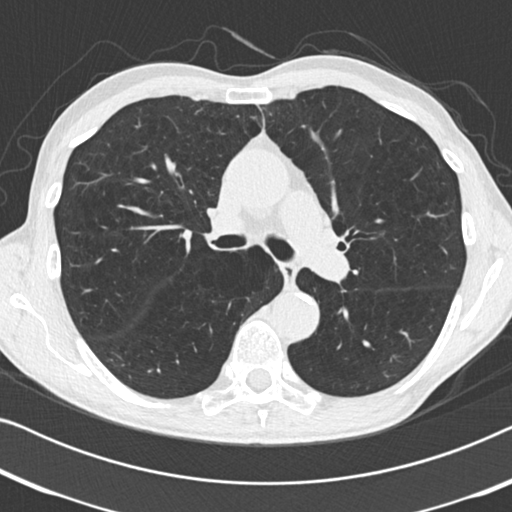
Axial chest CT slice 146 of 225 (counted from the lowest slice); tube voltage 120 kVp, convolution kernel B30f; slices 2.00 mm thick, image width 330 mm.
None of the four readers outlined a nodule of 3 mm or more on this slice.